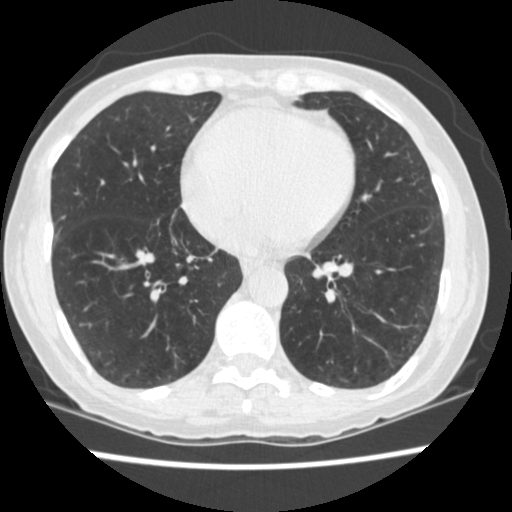
Axial chest CT slice 229 of 541 (counted from the lowest slice); tube voltage 120 kVp, convolution kernel STANDARD; slices 1.25 mm thick, image width 300 mm.
No nodule of 3 mm or larger was outlined by any of the four readers on this slice.